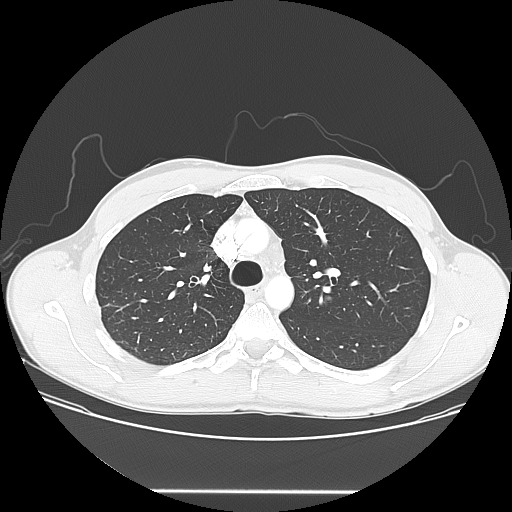
Axial chest CT slice 108 of 150 (counted from the lowest slice); 2.50 mm thick, image width 400 mm. Pulmonary nodule at left=325, top=295, right=331, bottom=302 (box = the union of the readers' outlines on this slice), outlined by all four readers, three of them on this slice; median longest diameter on this slice 5.6 mm (readers' outlines 5.6–6.6 mm). Ratings, median across the readers with their spread, for the whole nodule: median texture 5/5 (solid) (readers ranged 4/5 to 5/5 (solid)); margin 4.5/5 at the median of four readers, spread 3/5 to 5/5 (circumscribed); sphericity 4.5/5 at the median of four readers, spread 3/5 (ovoid) to 5/5 (round); calcification absent, all four readers agreeing; internal structure soft tissue from all four readers; subtlety 4/5 at the median of four readers, spread 3–5; median malignancy likelihood 3.5/5 (readers ranged 2–4). Scale key (1–5): texture non-solid→solid, margin indistinct→circumscribed, sphericity linear→round, subtlety extremely subtle→obvious, malignancy likelihood highly unlikely→highly suspicious of cancer. Box edges are in pixels from the top-left corner of the image.
Scan settings: 120 kVp, LUNG reconstruction kernel.